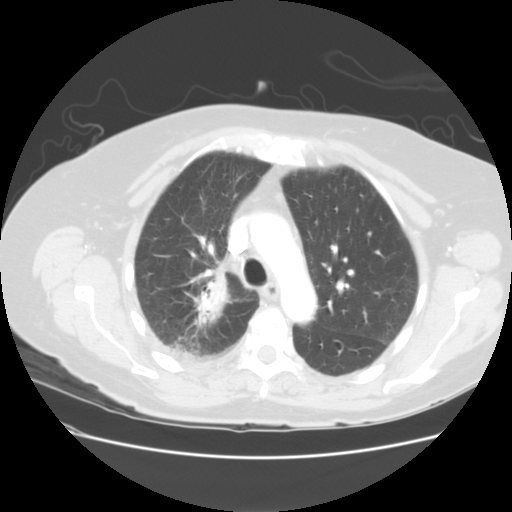
Axial slice 105 of 133 of a chest CT (slice 1 is the lowest), reconstructed with the STANDARD kernel at 120 kVp; 2.50 mm slice thickness and 360 mm image width.
The readers outlined no nodule of 3 mm or more on this slice.